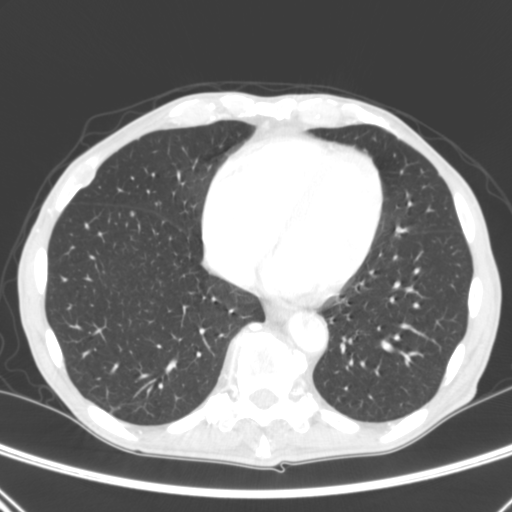
Slice 92/290 of a chest CT, counting up from the lowest; image width 327 mm, slice thickness 2.00 mm. Pulmonary nodule outlined by one of the four readers; box left=130, top=211, right=135, bottom=216 (that reader's outline on this slice); longest diameter on this slice 4.1 mm. Ratings by that reader, for the whole nodule: texture 5/5 (solid); margin 5/5 (circumscribed); sphericity 5/5 (round); calcification absent; internal structure soft tissue; subtlety 5/5; malignancy likelihood 3/5. Scale key (1–5): texture non-solid→solid, margin indistinct→circumscribed, sphericity linear→round, subtlety extremely subtle→obvious, malignancy likelihood highly unlikely→highly suspicious of cancer. Box edges are in pixels from the top-left corner of the image.
Acquired at 120 kVp and reconstructed with the B kernel.